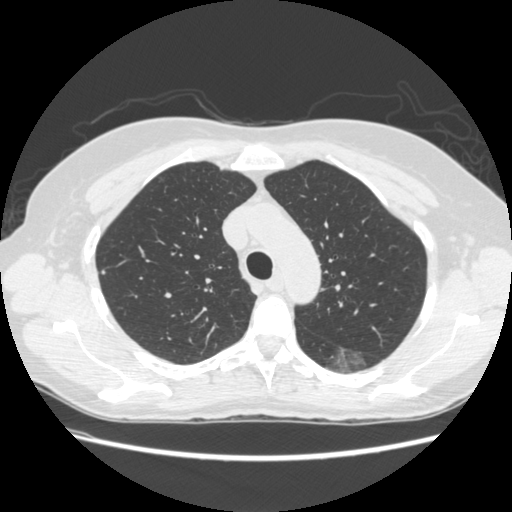
Chest CT, axial plane, 120 kVp, kernel STANDARD. Slice 188/261 from the bottom of the scan; thickness 1.25 mm; image width 349 mm.
Pulmonary nodule at left=325, top=347, right=367, bottom=374 (box = the union of the readers' outlines on this slice), outlined by two of the four readers; longest diameter on this slice 28.1 mm on average over the two outlines (27.5–28.8 mm). The readers' prevailing ratings and who disagreed, for the whole nodule: texture split among the readers: 1/5 (non-solid) (one), 2/5 (one); margin split among the readers: 1/5 (indistinct) (one), 2/5 (one); sphericity split among the readers: 3/5 (ovoid) (one), 5/5 (round) (one); calcification absent from both readers; internal structure soft tissue, both readers agreeing; subtlety split among the readers: 1/5 (one), 2/5 (one); malignancy likelihood split among the readers: 4/5 (one), 5/5 (one). Scale key (1–5): texture non-solid→solid, margin indistinct→circumscribed, sphericity linear→round, subtlety extremely subtle→obvious, malignancy likelihood highly unlikely→highly suspicious of cancer. Box edges are in pixels from the top-left corner of the image.